Axial slice 91 of 133 of a chest CT (slice 1 is the lowest), reconstructed with the LUNG kernel at 120 kVp; 2.50 mm slice thickness and 360 mm image width.
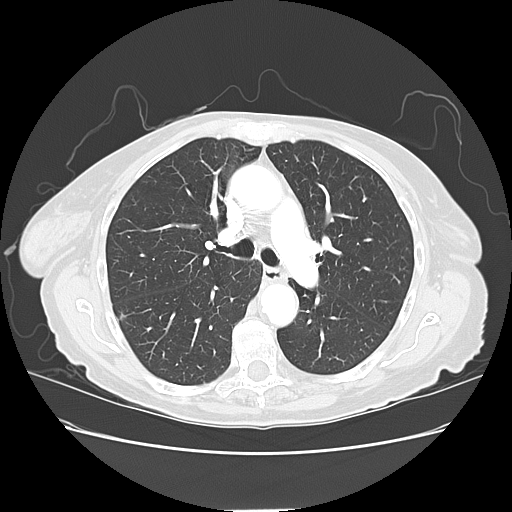
Pulmonary nodule, outlined by two of the four readers, one of them on this slice. Box on this slice left=120, top=314, right=125, bottom=319, the one reader's outline on this slice; longest diameter on this slice 3.6 mm. Median ratings and the readers' spread, for the whole nodule: texture 5/5 (solid), both readers agreeing; median margin 4.5/5 (readers ranged 4/5 to 5/5 (circumscribed)); median sphericity 3.5/5 (readers ranged 3/5 (ovoid) to 4/5); calcification absent from both readers; internal structure soft tissue from both readers; subtlety 3.5/5 at the median of two readers, spread 3–4; malignancy likelihood 3/5 from both readers. Scale key (1–5): texture non-solid→solid, margin indistinct→circumscribed, sphericity linear→round, subtlety extremely subtle→obvious, malignancy likelihood highly unlikely→highly suspicious of cancer. Box edges are in pixels from the top-left corner of the image.